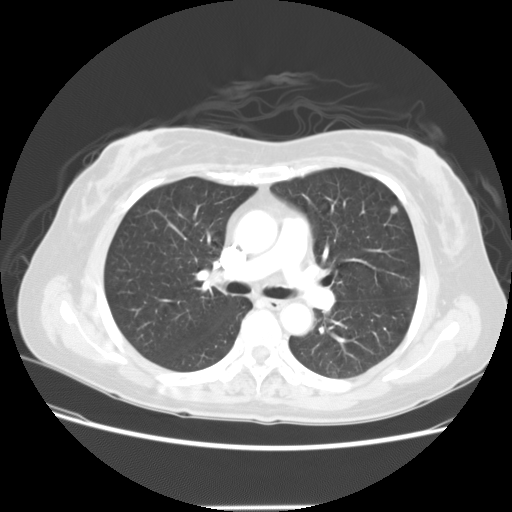
Axial slice 91 of 133 of a chest CT (slice 1 is the lowest), reconstructed with the STANDARD kernel at 120 kVp; 2.50 mm slice thickness and 360 mm image width.
Pulmonary nodule at left=390, top=205, right=398, bottom=214 (box = the union of the readers' outlines on this slice), outlined by all four readers; the four outlines give a longest diameter on this slice between 6.3 and 7.2 mm. The readers' ratings, as ranges where they differ, for the whole nodule: texture 5/5 (solid) from all four readers; margin from 4/5 to 5/5 (circumscribed) across the four readers; sphericity from 3/5 (ovoid) to 5/5 (round) across the four readers; calcification absent, all four readers agreeing; internal structure soft tissue from all four readers; subtlety from 2/5 to 4/5 across the four readers; malignancy likelihood 2–3/5 (the readers disagree). Scale key (1–5): texture non-solid→solid, margin indistinct→circumscribed, sphericity linear→round, subtlety extremely subtle→obvious, malignancy likelihood highly unlikely→highly suspicious of cancer. Box edges are in pixels from the top-left corner of the image.